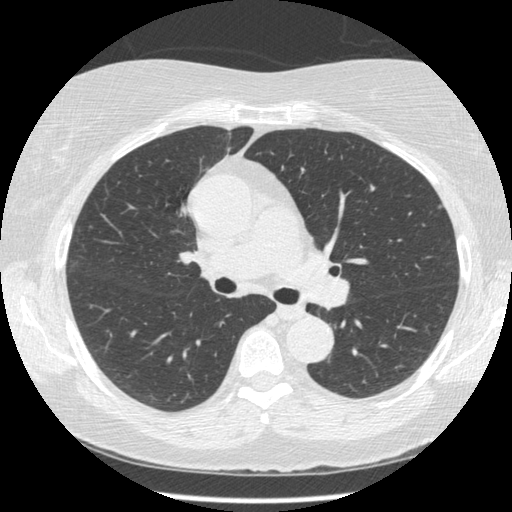
Slice 292/484 of a chest CT, counting up from the lowest; image width 340 mm, slice thickness 1.25 mm. Pulmonary nodule outlined by one of the four readers; box left=437, top=204, right=442, bottom=209 (that reader's outline on this slice); longest diameter on this slice 3.9 mm. Ratings by that reader, for the whole nodule: texture 5/5 (solid); margin 4/5; sphericity 4/5; calcification absent; internal structure soft tissue; subtlety 5/5; malignancy likelihood 3/5. Scale key (1–5): texture non-solid→solid, margin indistinct→circumscribed, sphericity linear→round, subtlety extremely subtle→obvious, malignancy likelihood highly unlikely→highly suspicious of cancer. Box edges are in pixels from the top-left corner of the image.
Acquired at 120 kVp and reconstructed with the STANDARD kernel.